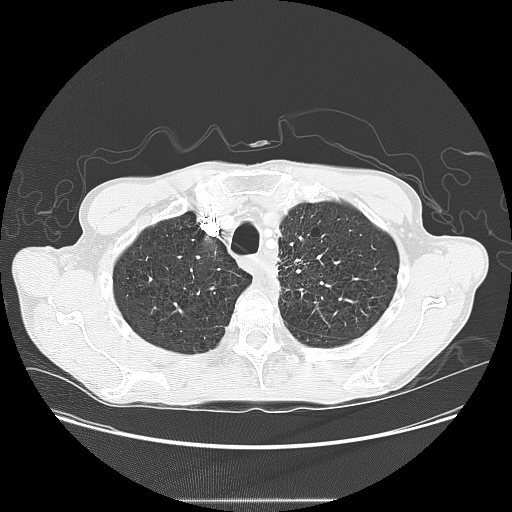
Axial chest CT slice 121 of 145 (counted from the lowest slice); tube voltage 120 kVp, convolution kernel LUNG; slices 2.50 mm thick, image width 400 mm.
Pulmonary nodule, outlined by one of the four readers. Box on this slice left=294, top=259, right=301, bottom=265, that reader's outline on this slice; longest diameter on this slice 6.6 mm. Ratings by that reader, for the whole nodule: texture 5/5 (solid); margin 2/5; sphericity 5/5 (round); calcification absent; internal structure soft tissue; subtlety 4/5; malignancy likelihood 5/5. Scale key (1–5): texture non-solid→solid, margin indistinct→circumscribed, sphericity linear→round, subtlety extremely subtle→obvious, malignancy likelihood highly unlikely→highly suspicious of cancer. Box edges are in pixels from the top-left corner of the image.